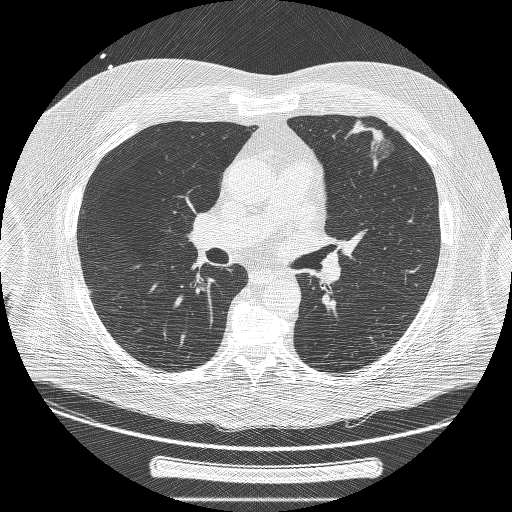
Axial slice 128 of 239 of a chest CT (slice 1 is the lowest), reconstructed with the BONE kernel at 120 kVp; 1.25 mm slice thickness and 407 mm image width.
Pulmonary nodule, outlined by two of the four readers. Box on this slice left=346, top=119, right=394, bottom=162, the union of the readers' outlines on this slice; the two outlines give a longest diameter on this slice between 37.1 and 40.0 mm. The readers' ratings, as ranges where they differ, for the whole nodule: texture from 3/5 (part-solid) to 5/5 (solid) across the two readers; margin from 1/5 (indistinct) to 3/5 across the two readers; sphericity from 1/5 (linear) to 3/5 (ovoid) across the two readers; calcification absent from both readers; internal structure soft tissue, both readers agreeing; subtlety 5/5 from both readers; malignancy likelihood 5/5 from both readers. Scale key (1–5): texture non-solid→solid, margin indistinct→circumscribed, sphericity linear→round, subtlety extremely subtle→obvious, malignancy likelihood highly unlikely→highly suspicious of cancer. Box edges are in pixels from the top-left corner of the image.